Axial chest CT slice 54 of 233 (counted from the lowest slice); tube voltage 120 kVp, convolution kernel STANDARD; slices 1.25 mm thick, image width 340 mm.
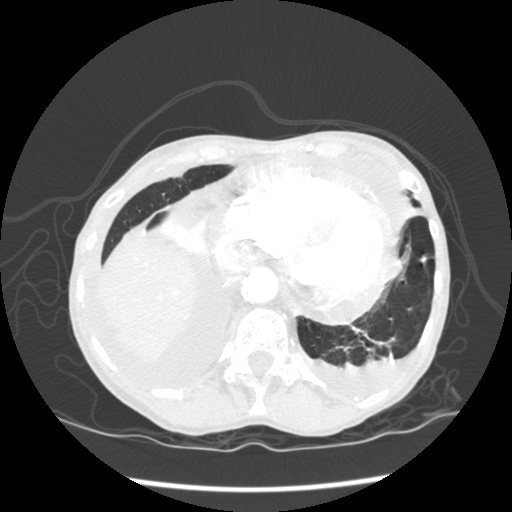
Pulmonary nodule, outlined by one of the four readers. Box on this slice left=421, top=256, right=427, bottom=263, that reader's outline on this slice; longest diameter on this slice 4.8 mm. That reader's ratings, for the whole nodule: texture 5/5 (solid); margin 5/5 (circumscribed); sphericity 5/5 (round); calcification solid calcification; internal structure soft tissue; subtlety 3/5; malignancy likelihood 1/5. Scale key (1–5): texture non-solid→solid, margin indistinct→circumscribed, sphericity linear→round, subtlety extremely subtle→obvious, malignancy likelihood highly unlikely→highly suspicious of cancer. Box edges are in pixels from the top-left corner of the image.